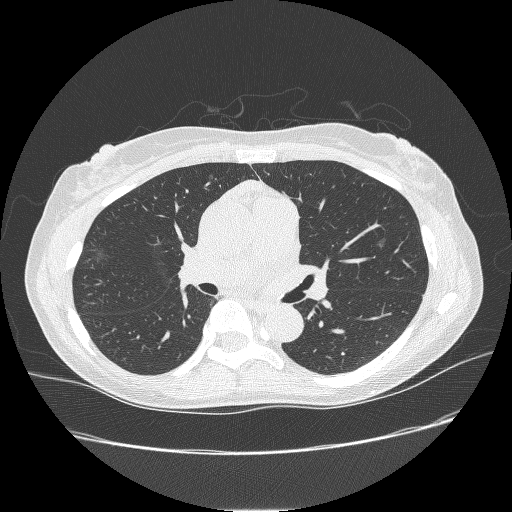
Chest CT, axial plane, 120 kVp, kernel BONE. Slice 149/238 from the bottom of the scan; thickness 1.25 mm; image width 360 mm.
Two pulmonary nodules on this slice, listed from the image's left to its right. (1) Pulmonary nodule at left=97, top=251, right=107, bottom=261 (box = the one reader's outline on this slice), outlined by two of the four readers, one of them on this slice; longest diameter on this slice 8.2 mm. Median ratings and the readers' spread, for the whole nodule: texture 1/5 (non-solid) from both readers; margin 1/5 (indistinct) from both readers; median sphericity 3.5/5 (readers ranged 3/5 (ovoid) to 4/5); calcification absent, both readers agreeing; internal structure soft tissue, both readers agreeing; subtlety 4/5 from both readers; malignancy likelihood 3.5/5 at the median of two readers, spread 3–4. (2) Pulmonary nodule outlined by three of the four readers; box left=376, top=237, right=386, bottom=250 (the union of the readers' outlines on this slice); median longest diameter on this slice 8.5 mm (readers' outlines 7.2–9.6 mm). Ratings, median across the readers with their spread, for the whole nodule: texture 1/5 (non-solid) from all three readers; margin 1/5 (indistinct) at the median of three readers, spread 1/5 (indistinct) to 2/5; median sphericity 3/5 (ovoid) (readers ranged 2/5 to 4/5); calcification absent, all three readers agreeing; internal structure soft tissue, all three readers agreeing; median subtlety 3/5 (readers ranged 2–4); malignancy likelihood 3/5 at the median of three readers, spread 3–4. Scale key (1–5): texture non-solid→solid, margin indistinct→circumscribed, sphericity linear→round, subtlety extremely subtle→obvious, malignancy likelihood highly unlikely→highly suspicious of cancer. Box edges are in pixels from the top-left corner of the image.